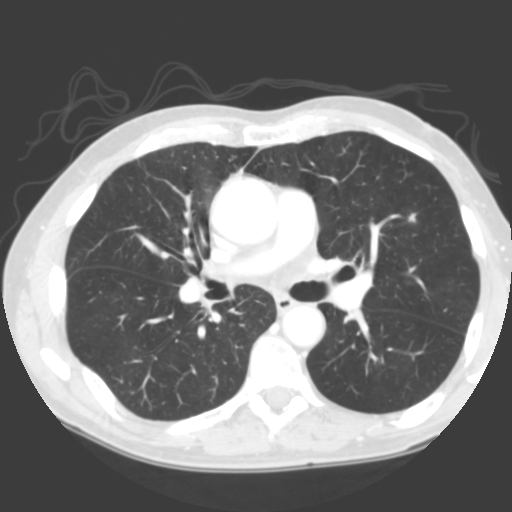
One axial slice (185 of 335, counting up from the lowest) of a chest CT acquired at 120 kVp with the B kernel; the image is 319 mm wide and the slice is 2.00 mm thick.
Pulmonary nodule outlined by three of the four readers; box left=406, top=211, right=418, bottom=224 (the union of the readers' outlines on this slice); median longest diameter on this slice 7.7 mm (readers' outlines 7.6–9.7 mm). Ratings, median across the readers with their spread, for the whole nodule: median texture 4/5 (readers ranged 4/5 to 5/5 (solid)); median margin 3/5 (readers ranged 2/5 to 4/5); sphericity 3/5 (ovoid) at the median of three readers, spread 3/5 (ovoid) to 4/5; calcification absent, all three readers agreeing; internal structure soft tissue, all three readers agreeing; subtlety 3/5 at the median of three readers, spread 3–5; malignancy likelihood 3/5 at the median of three readers, spread 2–4. Scale key (1–5): texture non-solid→solid, margin indistinct→circumscribed, sphericity linear→round, subtlety extremely subtle→obvious, malignancy likelihood highly unlikely→highly suspicious of cancer. Box edges are in pixels from the top-left corner of the image.